Axial slice 226 of 429 of a chest CT (slice 1 is the lowest), reconstructed with the STANDARD kernel at 120 kVp; 1.25 mm slice thickness and 300 mm image width.
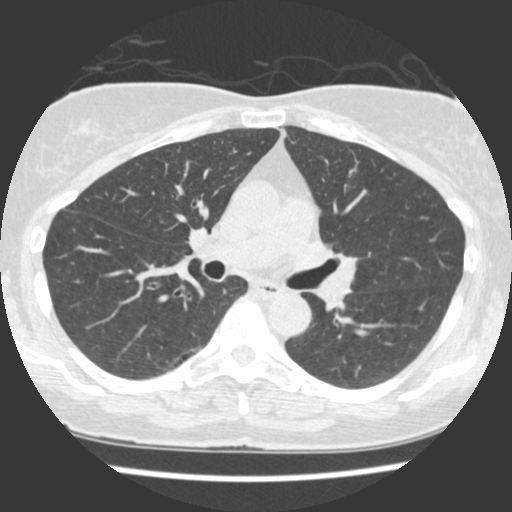
Pulmonary nodule, outlined by one of the four readers. Box on this slice left=281, top=128, right=286, bottom=138, that reader's outline on this slice; longest diameter on this slice 6.3 mm. That reader's ratings, for the whole nodule: texture 5/5 (solid); margin 2/5; sphericity 2/5; calcification absent; internal structure soft tissue; subtlety 2/5; malignancy likelihood 1/5. Scale key (1–5): texture non-solid→solid, margin indistinct→circumscribed, sphericity linear→round, subtlety extremely subtle→obvious, malignancy likelihood highly unlikely→highly suspicious of cancer. Box edges are in pixels from the top-left corner of the image.